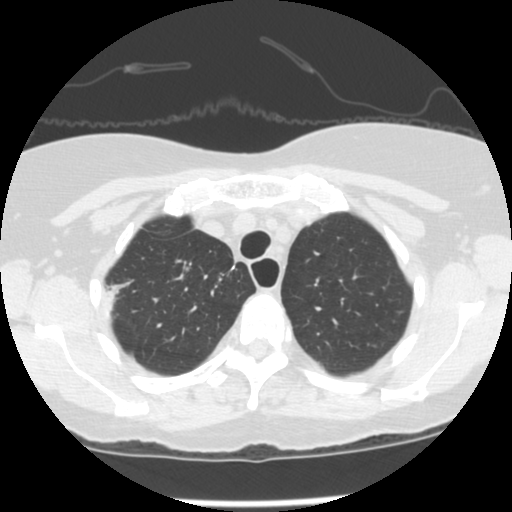
One axial slice (182 of 241, counting up from the lowest) of a chest CT acquired at 120 kVp with the STANDARD kernel; the image is 312 mm wide and the slice is 1.25 mm thick.
Pulmonary nodule, outlined by three of the four readers, two of them on this slice. Box on this slice left=396, top=310, right=405, bottom=315, the union of the readers' outlines on this slice; longest diameter on this slice 2.5–5.6 mm across the two outlines. Ratings across the readers, for the whole nodule: texture from 2/5 to 5/5 (solid) across the three readers; margin from 2/5 to 5/5 (circumscribed) across the three readers; sphericity from 3/5 (ovoid) to 4/5 across the three readers; calcification absent, all three readers agreeing; internal structure soft tissue from all three readers; subtlety rated between 2 and 5 out of 5 by the three readers; malignancy likelihood 2–3/5 (the readers disagree). Scale key (1–5): texture non-solid→solid, margin indistinct→circumscribed, sphericity linear→round, subtlety extremely subtle→obvious, malignancy likelihood highly unlikely→highly suspicious of cancer. Box edges are in pixels from the top-left corner of the image.